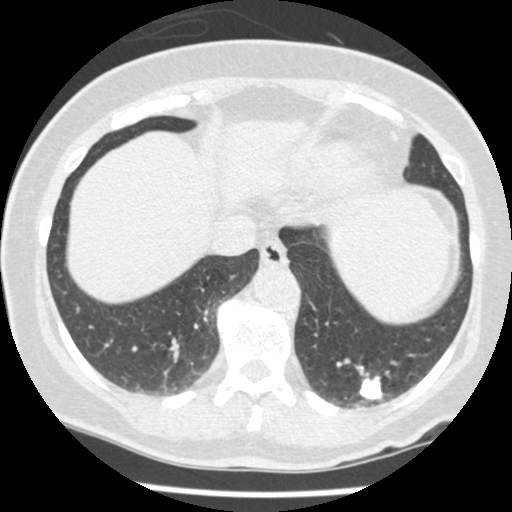
Axial slice 125 of 465 of a chest CT (slice 1 is the lowest), reconstructed with the STANDARD kernel at 120 kVp; 1.25 mm slice thickness and 300 mm image width.
Pulmonary nodule at left=358, top=375, right=383, bottom=402 (box = the union of the readers' outlines on this slice), outlined by all four readers; the four outlines give a longest diameter on this slice between 14.6 and 17.4 mm. The readers' ratings, as ranges where they differ, for the whole nodule: texture 5/5 (solid), all four readers agreeing; margin from 3/5 to 5/5 (circumscribed) across the four readers; sphericity from 3/5 (ovoid) to 4/5 across the four readers; calcification: absent (two), solid calcification (one), central calcification (one); internal structure soft tissue, all four readers agreeing; subtlety 5/5, all four readers agreeing; malignancy likelihood rated between 1 and 5 out of 5 by the four readers. Scale key (1–5): texture non-solid→solid, margin indistinct→circumscribed, sphericity linear→round, subtlety extremely subtle→obvious, malignancy likelihood highly unlikely→highly suspicious of cancer. Box edges are in pixels from the top-left corner of the image.